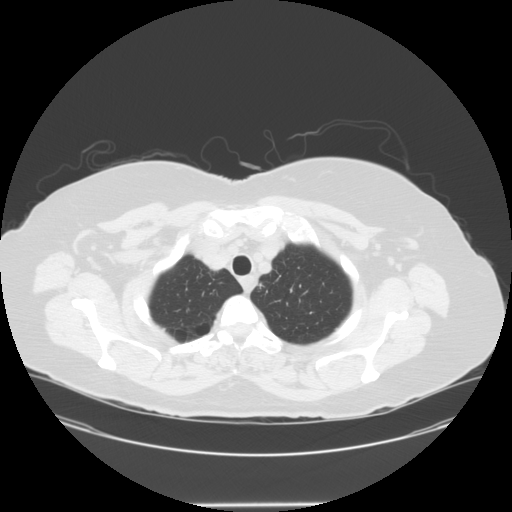
Chest CT, axial plane, 120 kVp, kernel STANDARD. Slice 136/150 from the bottom of the scan; thickness 2.50 mm; image width 420 mm.
Pulmonary nodule at left=207, top=264, right=212, bottom=270 (box = the union of the readers' outlines on this slice), outlined by two of the four readers; longest diameter on this slice 4.5 mm on average over the two outlines (3.5–5.5 mm). The readers' prevailing ratings and who disagreed, for the whole nodule: texture 5/5 (solid) from both readers; margin 5/5 (circumscribed), both readers agreeing; sphericity 5/5 (round) from both readers; calcification solid calcification from both readers; internal structure soft tissue, both readers agreeing; subtlety 5/5, both readers agreeing; malignancy likelihood 1/5, both readers agreeing. Scale key (1–5): texture non-solid→solid, margin indistinct→circumscribed, sphericity linear→round, subtlety extremely subtle→obvious, malignancy likelihood highly unlikely→highly suspicious of cancer. Box edges are in pixels from the top-left corner of the image.